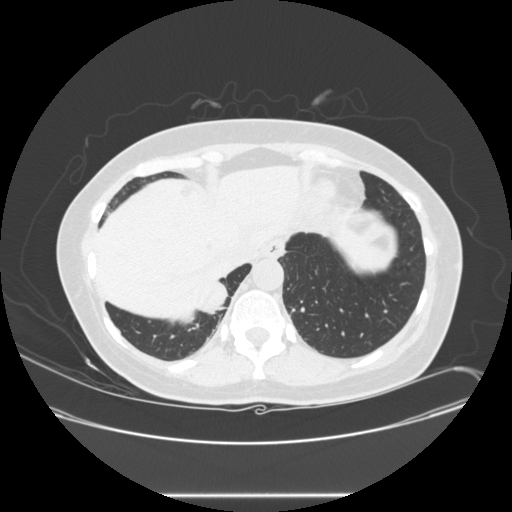
Chest CT, axial plane, 120 kVp, kernel STANDARD. Slice 81/257 from the bottom of the scan; thickness 1.25 mm; image width 400 mm.
Pulmonary nodule at left=198, top=282, right=228, bottom=314 (box = the union of the readers' outlines on this slice), outlined by three of the four readers; the three outlines give a longest diameter on this slice between 25.2 and 28.8 mm. The readers' ratings, as ranges where they differ, for the whole nodule: texture 5/5 (solid) from all three readers; margin 5/5 (circumscribed) from all three readers; sphericity 4/5 from all three readers; calcification absent from all three readers; internal structure soft tissue from all three readers; subtlety 5/5 from all three readers; malignancy likelihood 2–5/5 (the readers disagree). Scale key (1–5): texture non-solid→solid, margin indistinct→circumscribed, sphericity linear→round, subtlety extremely subtle→obvious, malignancy likelihood highly unlikely→highly suspicious of cancer. Box edges are in pixels from the top-left corner of the image.